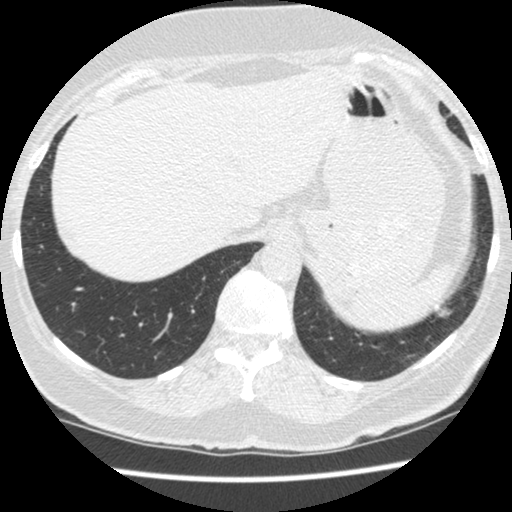
Axial slice 91 of 481 of a chest CT (slice 1 is the lowest), reconstructed with the STANDARD kernel at 120 kVp; 1.25 mm slice thickness and 310 mm image width.
Pulmonary nodule at left=436, top=305, right=452, bottom=318 (box = the union of the readers' outlines on this slice), outlined by all four readers; the four outlines give a longest diameter on this slice between 6.2 and 10.1 mm. The readers' ratings, as ranges where they differ, for the whole nodule: texture 5/5 (solid), all four readers agreeing; margin from 4/5 to 5/5 (circumscribed) across the four readers; sphericity from 4/5 to 5/5 (round) across the four readers; calcification absent, all four readers agreeing; internal structure soft tissue, all four readers agreeing; subtlety rated between 4 and 5 out of 5 by the four readers; malignancy likelihood from 2/5 to 5/5 across the four readers. Scale key (1–5): texture non-solid→solid, margin indistinct→circumscribed, sphericity linear→round, subtlety extremely subtle→obvious, malignancy likelihood highly unlikely→highly suspicious of cancer. Box edges are in pixels from the top-left corner of the image.